Axial slice 336 of 433 of a chest CT (slice 1 is the lowest), reconstructed with the STANDARD kernel at 120 kVp; 1.25 mm slice thickness and 280 mm image width.
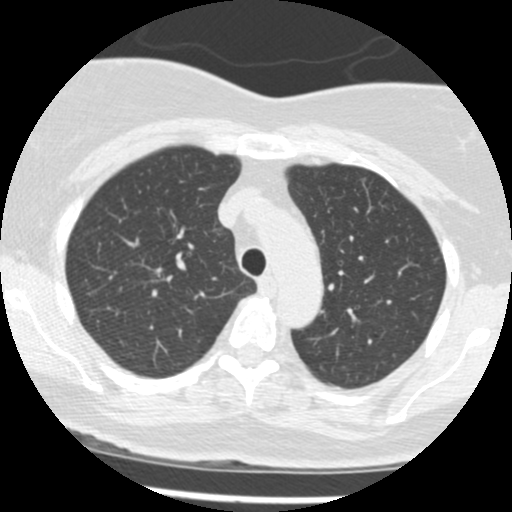
Pulmonary nodule, outlined by one of the four readers. Box on this slice left=362, top=177, right=366, bottom=181, that reader's outline on this slice; longest diameter on this slice 2.7 mm. That reader's ratings, for the whole nodule: texture 5/5 (solid); margin 5/5 (circumscribed); sphericity 4/5; calcification solid calcification; internal structure soft tissue; subtlety 5/5; malignancy likelihood 3/5. Scale key (1–5): texture non-solid→solid, margin indistinct→circumscribed, sphericity linear→round, subtlety extremely subtle→obvious, malignancy likelihood highly unlikely→highly suspicious of cancer. Box edges are in pixels from the top-left corner of the image.